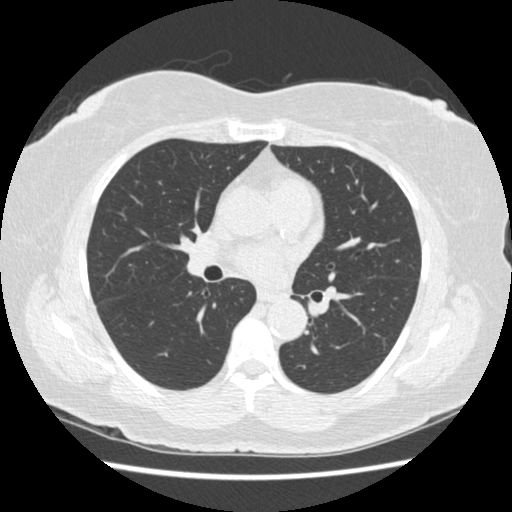
Chest CT, axial plane, 120 kVp, kernel STANDARD. Slice 240/445 from the bottom of the scan; thickness 1.25 mm; image width 330 mm.
This slice carries no reader outline of a nodule 3 mm or larger.